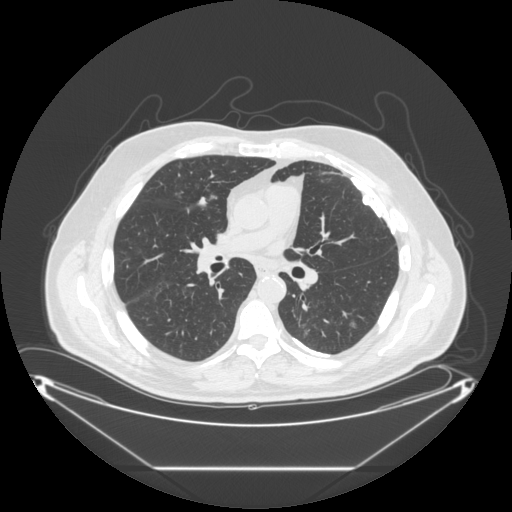
One axial slice (161 of 297, counting up from the lowest) of a chest CT acquired at 120 kVp with the STANDARD kernel; the image is 486 mm wide and the slice is 1.25 mm thick.
Pulmonary nodule, outlined by two of the four readers. Box on this slice left=349, top=321, right=357, bottom=329, the union of the readers' outlines on this slice; the two outlines give a longest diameter on this slice between 7.4 and 9.0 mm. Ratings across the readers, for the whole nodule: texture from 1/5 (non-solid) to 5/5 (solid) across the two readers; margin from 2/5 to 5/5 (circumscribed) across the two readers; sphericity from 4/5 to 5/5 (round) across the two readers; calcification absent from both readers; internal structure soft tissue from both readers; subtlety 1–4/5 (the readers disagree); malignancy likelihood 2/5, both readers agreeing. Scale key (1–5): texture non-solid→solid, margin indistinct→circumscribed, sphericity linear→round, subtlety extremely subtle→obvious, malignancy likelihood highly unlikely→highly suspicious of cancer. Box edges are in pixels from the top-left corner of the image.